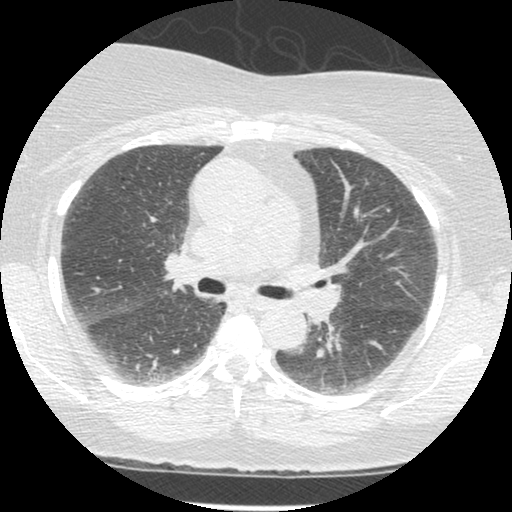
Axial slice 215 of 381 of a chest CT (slice 1 is the lowest), reconstructed with the STANDARD kernel at 120 kVp; 1.25 mm slice thickness and 320 mm image width.
This slice carries no reader outline of a nodule 3 mm or larger.